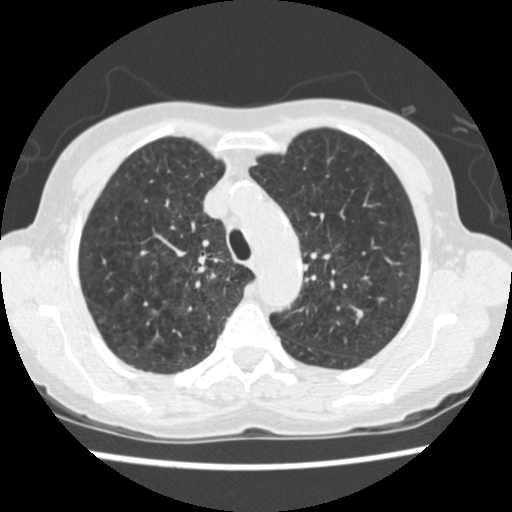
Chest CT, axial plane, 120 kVp, kernel STANDARD. Slice 404/541 from the bottom of the scan; thickness 1.25 mm; image width 300 mm.
Pulmonary nodule, outlined by two of the four readers. Box on this slice left=356, top=310, right=363, bottom=319, the union of the readers' outlines on this slice; median longest diameter on this slice 5.1 mm (readers' outlines 4.7–5.6 mm). Ratings, median across the readers with their spread, for the whole nodule: texture 5/5 (solid), both readers agreeing; margin 5/5 (circumscribed), both readers agreeing; sphericity 4/5 at the median of two readers, spread 3/5 (ovoid) to 5/5 (round); calcification split among the readers: absent (one), solid calcification (one); internal structure soft tissue, both readers agreeing; subtlety 3.5/5 at the median of two readers, spread 2–5; malignancy likelihood 2/5 at the median of two readers, spread 1–3. Scale key (1–5): texture non-solid→solid, margin indistinct→circumscribed, sphericity linear→round, subtlety extremely subtle→obvious, malignancy likelihood highly unlikely→highly suspicious of cancer. Box edges are in pixels from the top-left corner of the image.